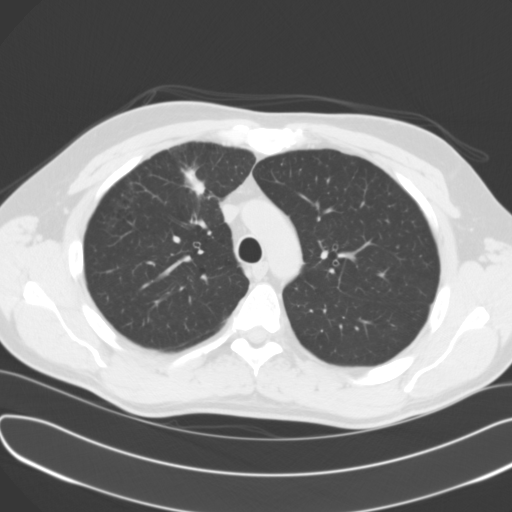
Axial chest CT slice 93 of 131 (counted from the lowest slice); tube voltage 120 kVp, convolution kernel B31f; slices 3.00 mm thick, image width 369 mm.
Pulmonary nodule at left=179, top=161, right=206, bottom=203 (box = the union of the readers' outlines on this slice), outlined by all four readers; median longest diameter on this slice 23.2 mm (readers' outlines 20.3–33.2 mm). Median ratings and the readers' spread, for the whole nodule: median texture 5/5 (solid) (readers ranged 4/5 to 5/5 (solid)); margin 2.5/5 at the median of four readers, spread 1/5 (indistinct) to 4/5; median sphericity 3.5/5 (readers ranged 2/5 to 5/5 (round)); calcification absent from all four readers; internal structure soft tissue, all four readers agreeing; subtlety 5/5 at the median of four readers, spread 2–5; malignancy likelihood 4.5/5 at the median of four readers, spread 1–5. Scale key (1–5): texture non-solid→solid, margin indistinct→circumscribed, sphericity linear→round, subtlety extremely subtle→obvious, malignancy likelihood highly unlikely→highly suspicious of cancer. Box edges are in pixels from the top-left corner of the image.